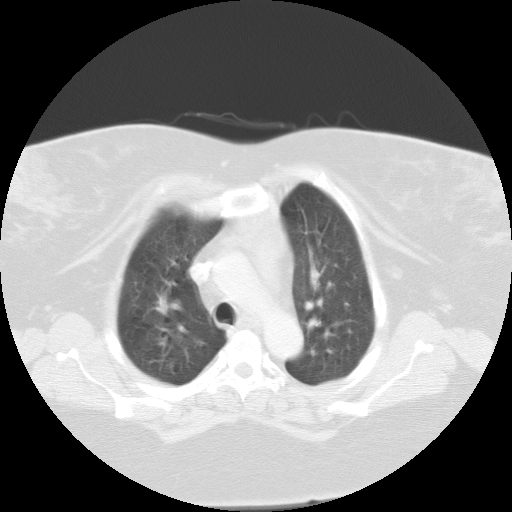
One axial slice (80 of 102, counting up from the lowest) of a chest CT acquired at 135 kVp with the FC01 kernel; the image is 414 mm wide and the slice is 3.00 mm thick.
Pulmonary nodule, outlined by all four readers, three of them on this slice. Box on this slice left=156, top=296, right=169, bottom=314, the union of the readers' outlines on this slice; longest diameter on this slice 13.9 mm on average over the three outlines (12.3–14.9 mm). Ratings, by the readers' most common answer with dissent counted, for the whole nodule: texture 5/5 (solid) from all four readers; margin 5/5 (circumscribed) from all four readers; sphericity split among the readers: 4/5 (two), 5/5 (round) (two); calcification absent, all four readers agreeing; internal structure soft tissue from all four readers; subtlety 5/5, all four readers agreeing; malignancy likelihood 5/5 by three of four readers; the rest gave 2/5 (one). Scale key (1–5): texture non-solid→solid, margin indistinct→circumscribed, sphericity linear→round, subtlety extremely subtle→obvious, malignancy likelihood highly unlikely→highly suspicious of cancer. Box edges are in pixels from the top-left corner of the image.